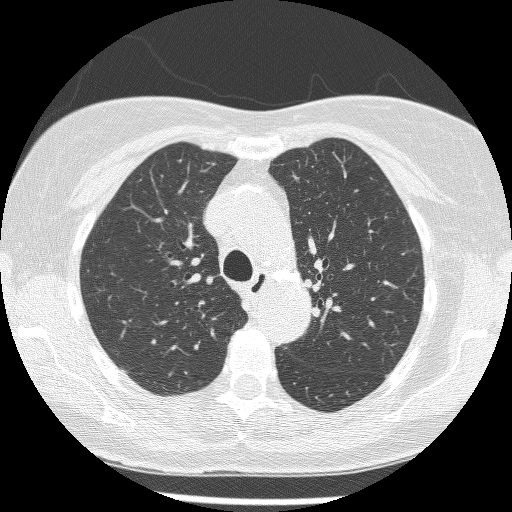
Chest CT, axial plane, 120 kVp, kernel BONE. Slice 184/241 from the bottom of the scan; thickness 1.25 mm; image width 302 mm.
Pulmonary nodule at left=119, top=367, right=128, bottom=374 (box = that reader's outline on this slice), outlined by one of the four readers; longest diameter on this slice 6.7 mm. Ratings by that reader, for the whole nodule: texture 3/5 (part-solid); margin 1/5 (indistinct); sphericity 3/5 (ovoid); calcification absent; internal structure soft tissue; subtlety 3/5; malignancy likelihood 3/5. Scale key (1–5): texture non-solid→solid, margin indistinct→circumscribed, sphericity linear→round, subtlety extremely subtle→obvious, malignancy likelihood highly unlikely→highly suspicious of cancer. Box edges are in pixels from the top-left corner of the image.